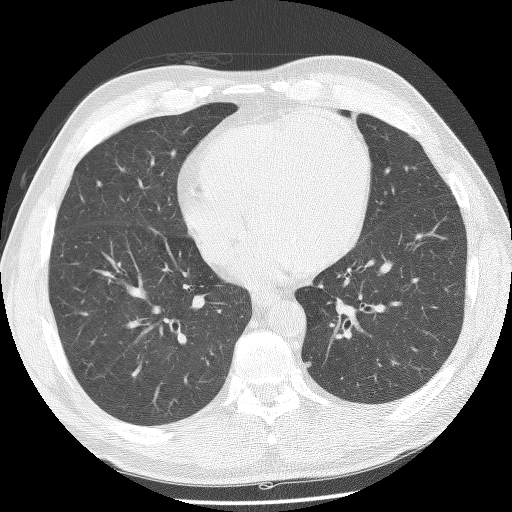
Axial chest CT slice 55 of 132 (counted from the lowest slice); 2.50 mm thick, image width 360 mm. Pulmonary nodule outlined by two of the four readers; box left=305, top=361, right=312, bottom=368 (the union of the readers' outlines on this slice); longest diameter on this slice 5.9 mm on average over the two outlines (5.7–6.0 mm). The readers' prevailing ratings and who disagreed, for the whole nodule: texture 5/5 (solid) from both readers; margin split among the readers: 4/5 (one), 5/5 (circumscribed) (one); sphericity split among the readers: 3/5 (ovoid) (one), 4/5 (one); calcification absent, both readers agreeing; internal structure soft tissue, both readers agreeing; subtlety split among the readers: 4/5 (one), 5/5 (one); malignancy likelihood split among the readers: 2/5 (one), 3/5 (one). Scale key (1–5): texture non-solid→solid, margin indistinct→circumscribed, sphericity linear→round, subtlety extremely subtle→obvious, malignancy likelihood highly unlikely→highly suspicious of cancer. Box edges are in pixels from the top-left corner of the image.
Tube voltage 140 kVp; convolution kernel BONE.